One axial slice (92 of 477, counting up from the lowest) of a chest CT acquired at 120 kVp with the STANDARD kernel; the image is 360 mm wide and the slice is 1.25 mm thick.
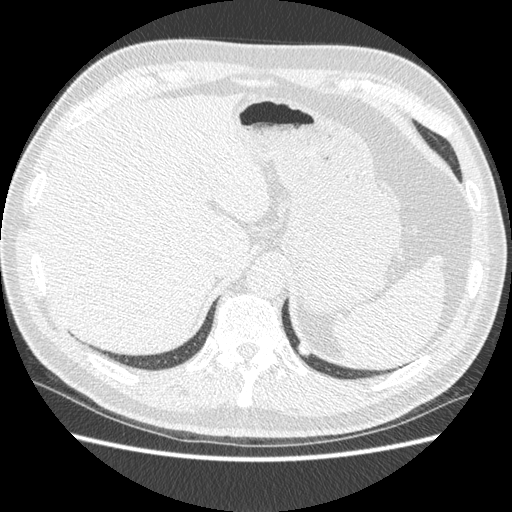
Pulmonary nodule outlined by all four readers; box left=297, top=342, right=311, bottom=358 (the union of the readers' outlines on this slice); median longest diameter on this slice 11.3 mm (readers' outlines 9.9–12.3 mm). Ratings, median across the readers with their spread, for the whole nodule: texture 5/5 (solid), all four readers agreeing; margin 4/5 at the median of four readers, spread 4/5 to 5/5 (circumscribed); median sphericity 3.5/5 (readers ranged 3/5 (ovoid) to 5/5 (round)); calcification split among the readers: solid calcification (one), non-central calcification (one), central calcification (one), absent (one); internal structure soft tissue, all four readers agreeing; median subtlety 4/5 (readers ranged 3–5); malignancy likelihood 1.5/5 at the median of four readers, spread 1–2. Scale key (1–5): texture non-solid→solid, margin indistinct→circumscribed, sphericity linear→round, subtlety extremely subtle→obvious, malignancy likelihood highly unlikely→highly suspicious of cancer. Box edges are in pixels from the top-left corner of the image.